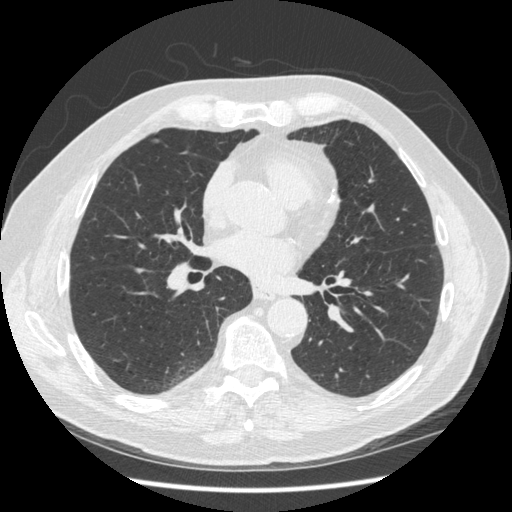
Axial chest CT slice 213 of 477 (counted from the lowest slice); tube voltage 120 kVp, convolution kernel STANDARD; slices 1.25 mm thick, image width 360 mm.
Pulmonary nodule outlined by three of the four readers; box left=150, top=138, right=160, bottom=144 (the union of the readers' outlines on this slice); longest diameter on this slice 6.5 mm on average over the three outlines (5.8–6.9 mm). The readers' prevailing ratings and who disagreed, for the whole nodule: texture 5/5 (solid), all three readers agreeing; margin 5/5 (circumscribed) by two of three readers; the rest gave 3/5 (one); sphericity split among the readers: 3/5 (ovoid) (one), 4/5 (one), 5/5 (round) (one); calcification absent, all three readers agreeing; internal structure soft tissue, all three readers agreeing; subtlety split among the readers: 3/5 (one), 4/5 (one), 5/5 (one); most readers (two of three) put malignancy likelihood at 3/5, others 2/5 (one). Scale key (1–5): texture non-solid→solid, margin indistinct→circumscribed, sphericity linear→round, subtlety extremely subtle→obvious, malignancy likelihood highly unlikely→highly suspicious of cancer. Box edges are in pixels from the top-left corner of the image.